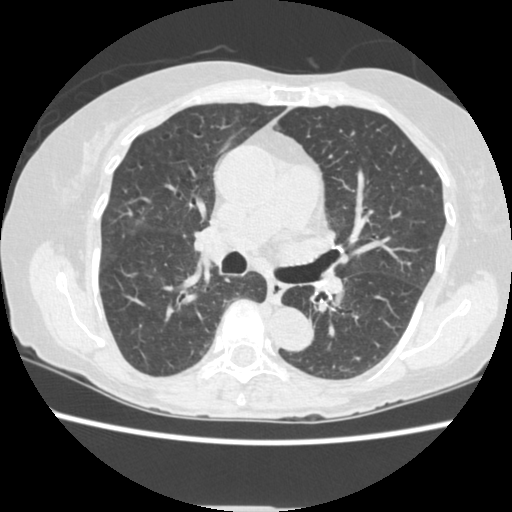
This is axial slice 200 of 362 (slice 1 is the lowest) of a chest CT; the image is 320 mm wide and the slice is 1.25 mm thick. None of the four readers outlined a nodule of 3 mm or more on this slice.
Tube voltage 120 kVp; convolution kernel STANDARD.